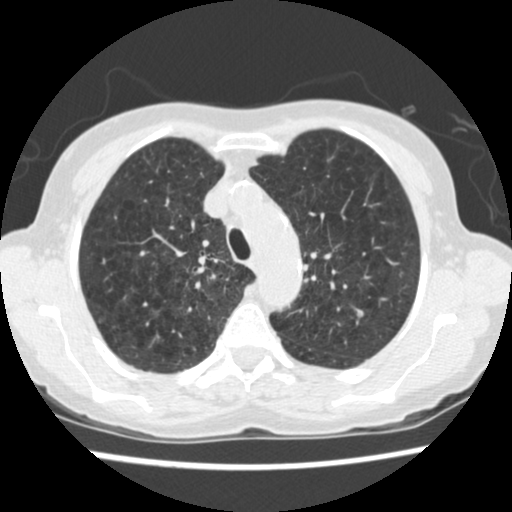
Axial chest CT slice 405 of 541 (counted from the lowest slice); 1.25 mm thick, image width 300 mm. Pulmonary nodule at left=357, top=310, right=364, bottom=317 (box = the union of the readers' outlines on this slice), outlined by two of the four readers; median longest diameter on this slice 4.5 mm (readers' outlines 4.5–4.6 mm). Ratings, median across the readers with their spread, for the whole nodule: texture 5/5 (solid) from both readers; margin 5/5 (circumscribed) from both readers; median sphericity 4/5 (readers ranged 3/5 (ovoid) to 5/5 (round)); calcification split among the readers: absent (one), solid calcification (one); internal structure soft tissue, both readers agreeing; subtlety 3.5/5 at the median of two readers, spread 2–5; malignancy likelihood 2/5 at the median of two readers, spread 1–3. Scale key (1–5): texture non-solid→solid, margin indistinct→circumscribed, sphericity linear→round, subtlety extremely subtle→obvious, malignancy likelihood highly unlikely→highly suspicious of cancer. Box edges are in pixels from the top-left corner of the image.
Scan settings: 120 kVp, STANDARD reconstruction kernel.